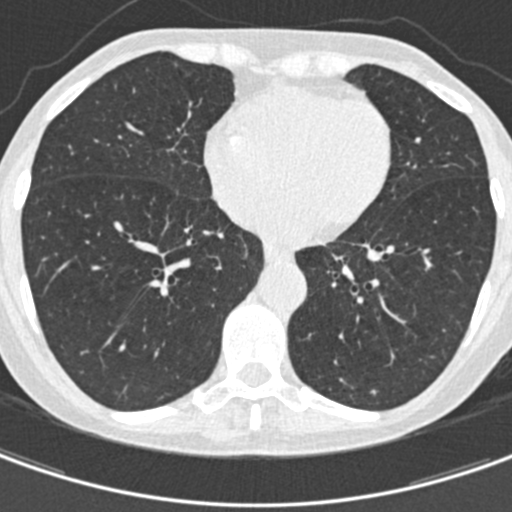
Axial slice 176 of 429 of a chest CT (slice 1 is the lowest), reconstructed with the B30f kernel at 120 kVp; 0.75 mm slice thickness and 275 mm image width.
Pulmonary nodule outlined by two of the four readers, one of them on this slice; box left=371, top=390, right=377, bottom=395 (the one reader's outline on this slice); longest diameter on this slice 3.4 mm. Ratings, median across the readers with their spread, for the whole nodule: texture 4/5 at the median of two readers, spread 3/5 (part-solid) to 5/5 (solid); margin 4/5 at the median of two readers, spread 3/5 to 5/5 (circumscribed); median sphericity 4.5/5 (readers ranged 4/5 to 5/5 (round)); calcification absent from both readers; internal structure soft tissue from both readers; median subtlety 3.5/5 (readers ranged 3–4); median malignancy likelihood 2.5/5 (readers ranged 2–3). Scale key (1–5): texture non-solid→solid, margin indistinct→circumscribed, sphericity linear→round, subtlety extremely subtle→obvious, malignancy likelihood highly unlikely→highly suspicious of cancer. Box edges are in pixels from the top-left corner of the image.